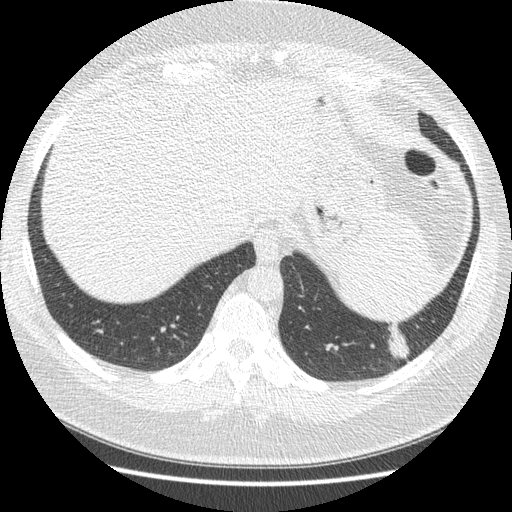
Chest CT, axial plane, 120 kVp, kernel STANDARD. Slice 57/421 from the bottom of the scan; thickness 1.25 mm; image width 360 mm.
Pulmonary nodule at left=386, top=323, right=411, bottom=362 (box = the union of the readers' outlines on this slice), outlined four times (the source holds four more outlines, not used); longest diameter on this slice 27.0 mm on average over the four outlines (24.6–29.9 mm). The readers' prevailing ratings and who disagreed, for the whole nodule: texture 5/5 (solid) by three of four readers; the rest gave 4/5 (one); margin 4/5 by three of four readers; the rest gave 3/5 (one); sphericity 2/5 by two of four readers; the rest gave 3/5 (ovoid) (one), 4/5 (one); calcification absent from all four readers; internal structure soft tissue, all four readers agreeing; subtlety 5/5 by three of four readers; the rest gave 4/5 (one); malignancy likelihood split among the readers: 2/5 (one), 3/5 (one), 4/5 (one), 5/5 (one). Scale key (1–5): texture non-solid→solid, margin indistinct→circumscribed, sphericity linear→round, subtlety extremely subtle→obvious, malignancy likelihood highly unlikely→highly suspicious of cancer. Box edges are in pixels from the top-left corner of the image.